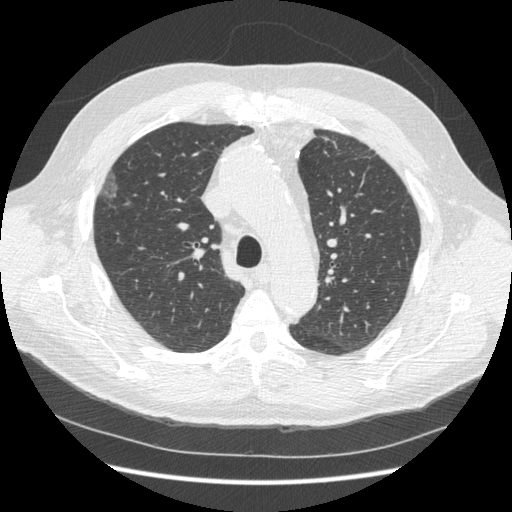
Chest CT, axial plane, 120 kVp, kernel STANDARD. Slice 246/369 from the bottom of the scan; thickness 1.25 mm; image width 360 mm.
Pulmonary nodule at left=101, top=171, right=118, bottom=200 (box = that reader's outline on this slice), outlined by one of the four readers; longest diameter on this slice 20.4 mm. Ratings by that reader, for the whole nodule: texture 1/5 (non-solid); margin 1/5 (indistinct); sphericity 3/5 (ovoid); calcification absent; internal structure soft tissue; subtlety 3/5; malignancy likelihood 3/5. Scale key (1–5): texture non-solid→solid, margin indistinct→circumscribed, sphericity linear→round, subtlety extremely subtle→obvious, malignancy likelihood highly unlikely→highly suspicious of cancer. Box edges are in pixels from the top-left corner of the image.